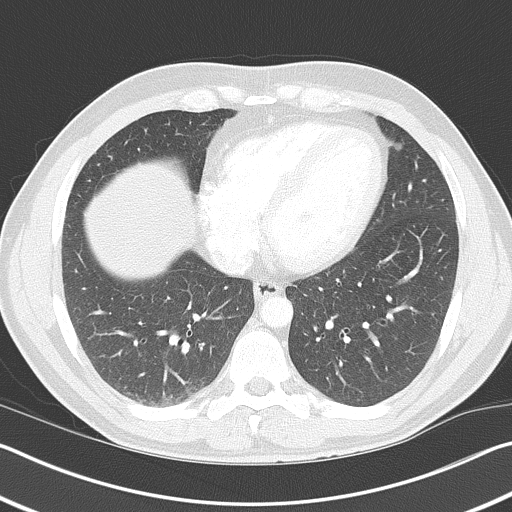
Chest CT, axial plane, 120 kVp, kernel B70f. Slice 184/368 from the bottom of the scan; thickness 2.00 mm; image width 338 mm.
Pulmonary nodule outlined by one of the four readers; box left=393, top=141, right=403, bottom=150 (that reader's outline on this slice); longest diameter on this slice 7.1 mm. Ratings by that reader, for the whole nodule: texture 1/5 (non-solid); margin 2/5; sphericity 5/5 (round); calcification absent; internal structure soft tissue; subtlety 1/5; malignancy likelihood 2/5. Scale key (1–5): texture non-solid→solid, margin indistinct→circumscribed, sphericity linear→round, subtlety extremely subtle→obvious, malignancy likelihood highly unlikely→highly suspicious of cancer. Box edges are in pixels from the top-left corner of the image.